One axial slice (137 of 558, counting up from the lowest) of a chest CT acquired at 120 kVp with the B30f kernel; the image is 332 mm wide and the slice is 0.75 mm thick.
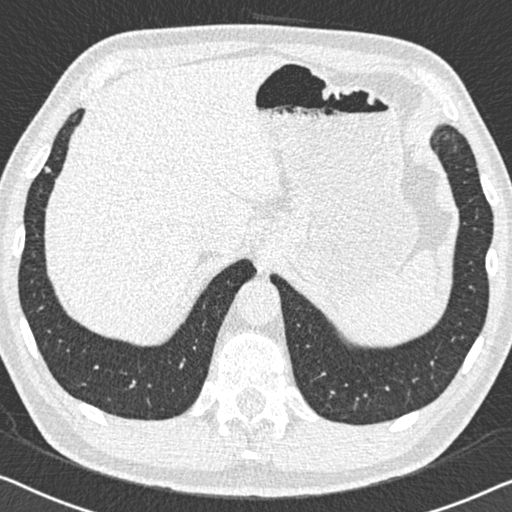
Pulmonary nodule at left=44, top=166, right=51, bottom=173 (box = the union of the readers' outlines on this slice), outlined by two of the four readers; median longest diameter on this slice 5.1 mm (readers' outlines 5.1–5.2 mm). Ratings, median across the readers with their spread, for the whole nodule: texture 4.5/5 at the median of two readers, spread 4/5 to 5/5 (solid); margin 4/5, both readers agreeing; median sphericity 2.5/5 (readers ranged 2/5 to 3/5 (ovoid)); calcification absent, both readers agreeing; internal structure soft tissue, both readers agreeing; median subtlety 3.5/5 (readers ranged 2–5); median malignancy likelihood 2.5/5 (readers ranged 2–3). Scale key (1–5): texture non-solid→solid, margin indistinct→circumscribed, sphericity linear→round, subtlety extremely subtle→obvious, malignancy likelihood highly unlikely→highly suspicious of cancer. Box edges are in pixels from the top-left corner of the image.